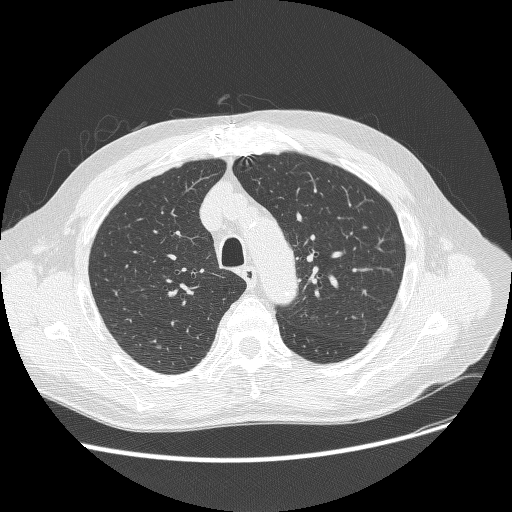
One axial slice (206 of 268, counting up from the lowest) of a chest CT acquired at 120 kVp with the BONE kernel; the image is 380 mm wide and the slice is 1.25 mm thick.
Pulmonary nodule outlined by three of the four readers; box left=154, top=344, right=162, bottom=349 (the union of the readers' outlines on this slice); longest diameter on this slice 5.2 mm on average over the three outlines (4.3–6.3 mm). Ratings, by the readers' most common answer with dissent counted, for the whole nodule: texture 1/5 (non-solid) from all three readers; margin split among the readers: 1/5 (indistinct) (one), 2/5 (one), 3/5 (one); most readers (two of three) put sphericity at 3/5 (ovoid), others 5/5 (round) (one); calcification absent from all three readers; internal structure soft tissue from all three readers; subtlety 2/5 by two of three readers; the rest gave 1/5 (one); malignancy likelihood 3/5 from all three readers. Scale key (1–5): texture non-solid→solid, margin indistinct→circumscribed, sphericity linear→round, subtlety extremely subtle→obvious, malignancy likelihood highly unlikely→highly suspicious of cancer. Box edges are in pixels from the top-left corner of the image.